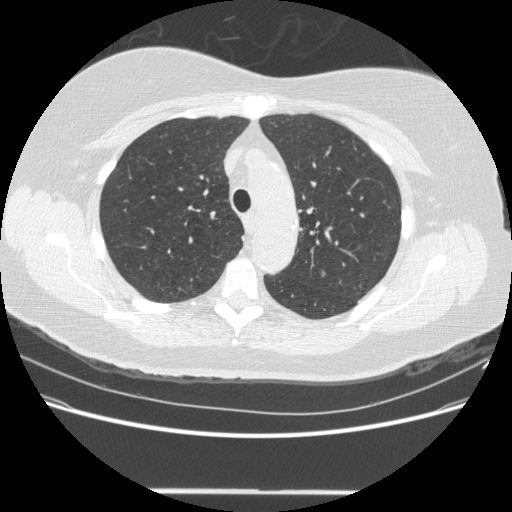
Axial chest CT slice 351 of 481 (counted from the lowest slice); tube voltage 120 kVp, convolution kernel STANDARD; slices 1.25 mm thick, image width 380 mm.
Pulmonary nodule outlined by three of the four readers; box left=320, top=270, right=327, bottom=278 (the union of the readers' outlines on this slice); median longest diameter on this slice 5.4 mm (readers' outlines 5.0–6.0 mm). Ratings, median across the readers with their spread, for the whole nodule: texture 4/5 at the median of three readers, spread 3/5 (part-solid) to 5/5 (solid); margin 3/5 at the median of three readers, spread 2/5 to 4/5; median sphericity 4/5 (readers ranged 3/5 (ovoid) to 4/5); calcification absent from all three readers; internal structure soft tissue from all three readers; median subtlety 3/5 (readers ranged 2–4); median malignancy likelihood 3/5 (readers ranged 2–3). Scale key (1–5): texture non-solid→solid, margin indistinct→circumscribed, sphericity linear→round, subtlety extremely subtle→obvious, malignancy likelihood highly unlikely→highly suspicious of cancer. Box edges are in pixels from the top-left corner of the image.